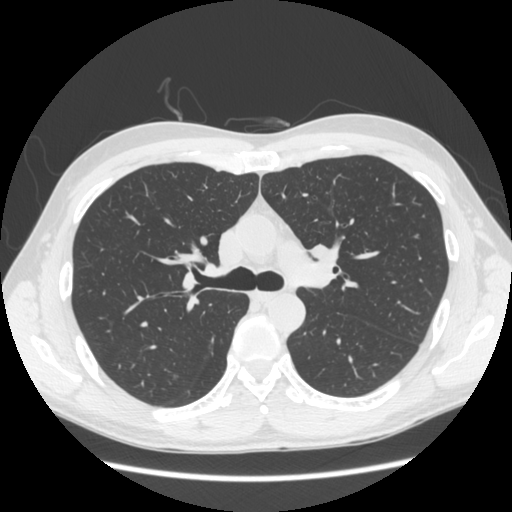
Axial slice 191 of 293 of a chest CT (slice 1 is the lowest), reconstructed with the STANDARD kernel at 120 kVp; 1.25 mm slice thickness and 353 mm image width.
Pulmonary nodule outlined by three of the four readers; box left=172, top=374, right=178, bottom=380 (the union of the readers' outlines on this slice); median longest diameter on this slice 3.9 mm (readers' outlines 3.1–4.6 mm). Median ratings and the readers' spread, for the whole nodule: texture 2/5 at the median of three readers, spread 1/5 (non-solid) to 2/5; margin 3/5 at the median of three readers, spread 1/5 (indistinct) to 3/5; sphericity 4/5 at the median of three readers, spread 3/5 (ovoid) to 4/5; calcification absent from all three readers; internal structure soft tissue from all three readers; median subtlety 2/5 (readers ranged 2–3); malignancy likelihood 3/5 from all three readers. Scale key (1–5): texture non-solid→solid, margin indistinct→circumscribed, sphericity linear→round, subtlety extremely subtle→obvious, malignancy likelihood highly unlikely→highly suspicious of cancer. Box edges are in pixels from the top-left corner of the image.